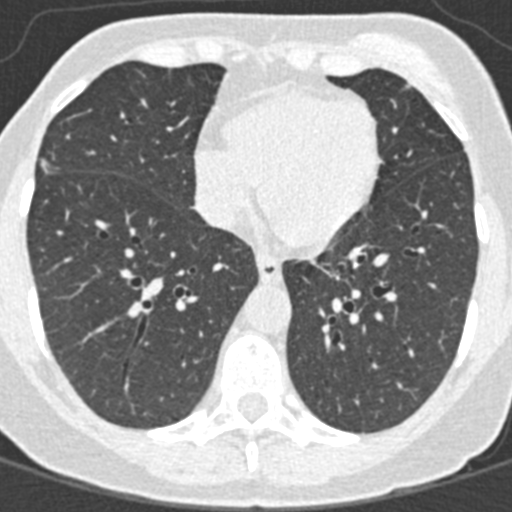
Axial chest CT slice 133 of 376 (counted from the lowest slice); 0.75 mm thick, image width 236 mm. Pulmonary nodule at left=404, top=84, right=410, bottom=89 (box = that reader's outline on this slice), outlined by one of the four readers; longest diameter on this slice 3.1 mm. That reader's ratings, for the whole nodule: texture 5/5 (solid); margin 5/5 (circumscribed); sphericity 5/5 (round); calcification absent; internal structure soft tissue; subtlety 5/5; malignancy likelihood 3/5. Scale key (1–5): texture non-solid→solid, margin indistinct→circumscribed, sphericity linear→round, subtlety extremely subtle→obvious, malignancy likelihood highly unlikely→highly suspicious of cancer. Box edges are in pixels from the top-left corner of the image.
Acquired at 120 kVp and reconstructed with the B30f kernel.